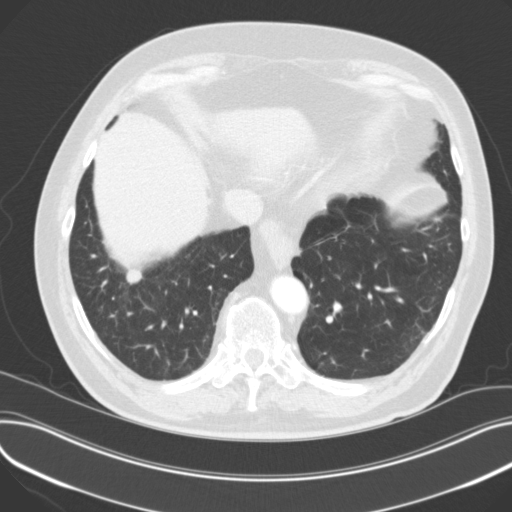
Chest CT, axial plane, 120 kVp, kernel B31f. Slice 44/129 from the bottom of the scan; thickness 3.00 mm; image width 374 mm.
Pulmonary nodule, outlined by all four readers. Box on this slice left=126, top=269, right=142, bottom=285, the union of the readers' outlines on this slice; median longest diameter on this slice 13.0 mm (readers' outlines 11.4–13.6 mm). Median ratings and the readers' spread, for the whole nodule: texture 5/5 (solid), all four readers agreeing; margin 5/5 (circumscribed) at the median of four readers, spread 4/5 to 5/5 (circumscribed); sphericity 5/5 (round), all four readers agreeing; calcification absent, all four readers agreeing; internal structure soft tissue from all four readers; subtlety 4.5/5 at the median of four readers, spread 3–5; median malignancy likelihood 3.5/5 (readers ranged 2–5). Scale key (1–5): texture non-solid→solid, margin indistinct→circumscribed, sphericity linear→round, subtlety extremely subtle→obvious, malignancy likelihood highly unlikely→highly suspicious of cancer. Box edges are in pixels from the top-left corner of the image.